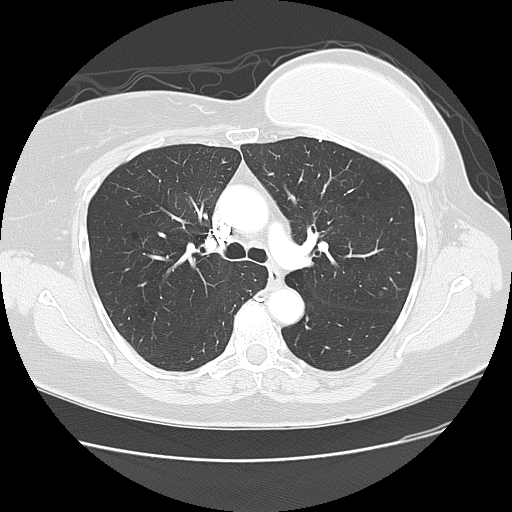
Axial chest CT slice 87 of 138 (counted from the lowest slice); 2.50 mm thick, image width 370 mm. Pulmonary nodule at left=379, top=291, right=384, bottom=296 (box = the union of the readers' outlines on this slice), outlined by two of the four readers; the two outlines give a longest diameter on this slice between 3.2 and 4.2 mm. The readers' ratings, as ranges where they differ, for the whole nodule: texture 1/5 (non-solid) from both readers; margin from 1/5 (indistinct) to 2/5 across the two readers; sphericity from 3/5 (ovoid) to 5/5 (round) across the two readers; calcification absent from both readers; internal structure soft tissue from both readers; subtlety 1/5, both readers agreeing; malignancy likelihood 2–3/5 (the readers disagree). Scale key (1–5): texture non-solid→solid, margin indistinct→circumscribed, sphericity linear→round, subtlety extremely subtle→obvious, malignancy likelihood highly unlikely→highly suspicious of cancer. Box edges are in pixels from the top-left corner of the image.
Scan settings: 120 kVp, LUNG reconstruction kernel.